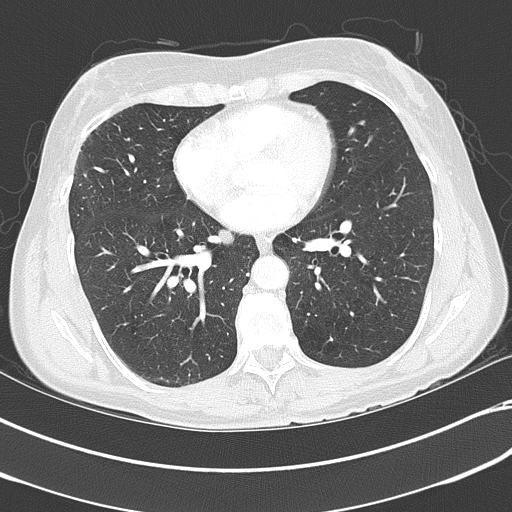
Slice 174/351 of a chest CT, counting up from the lowest; image width 329 mm, slice thickness 2.00 mm. Pulmonary nodule outlined by all four readers, two of them on this slice; box left=357, top=120, right=366, bottom=125 (the union of the readers' outlines on this slice); median longest diameter on this slice 6.1 mm (readers' outlines 5.5–6.6 mm). Ratings, median across the readers with their spread, for the whole nodule: texture 5/5 (solid) at the median of four readers, spread 4/5 to 5/5 (solid); median margin 4/5 (readers ranged 3/5 to 4/5); sphericity 2.5/5 at the median of four readers, spread 2/5 to 4/5; calcification absent from all four readers; internal structure soft tissue from all four readers; subtlety 3.5/5 at the median of four readers, spread 3–4; malignancy likelihood 2/5 at the median of four readers, spread 1–4. Scale key (1–5): texture non-solid→solid, margin indistinct→circumscribed, sphericity linear→round, subtlety extremely subtle→obvious, malignancy likelihood highly unlikely→highly suspicious of cancer. Box edges are in pixels from the top-left corner of the image.
Scan settings: 120 kVp, B70f reconstruction kernel.